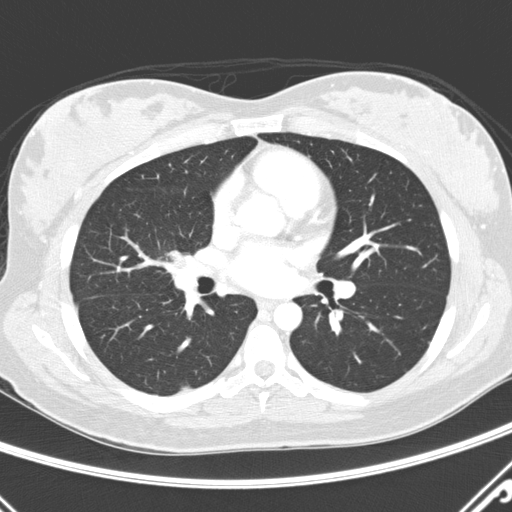
Axial chest CT slice 160 of 290 (counted from the lowest slice); tube voltage 120 kVp, convolution kernel D; slices 2.00 mm thick, image width 332 mm.
Pulmonary nodule outlined by one of the four readers; box left=181, top=385, right=192, bottom=390 (that reader's outline on this slice); longest diameter on this slice 7.4 mm. Ratings by that reader, for the whole nodule: texture 4/5; margin 4/5; sphericity 3/5 (ovoid); calcification absent; internal structure soft tissue; subtlety 5/5; malignancy likelihood 3/5. Scale key (1–5): texture non-solid→solid, margin indistinct→circumscribed, sphericity linear→round, subtlety extremely subtle→obvious, malignancy likelihood highly unlikely→highly suspicious of cancer. Box edges are in pixels from the top-left corner of the image.